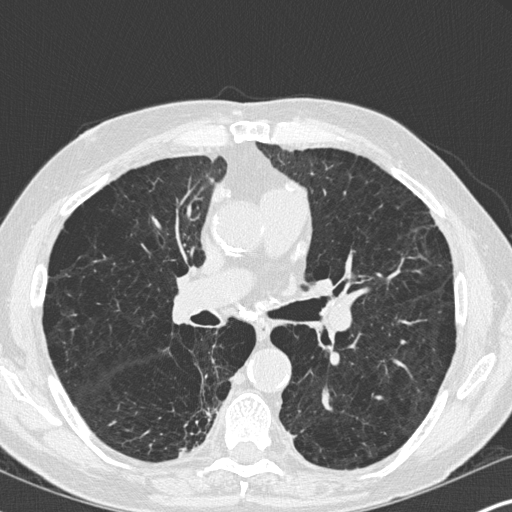
Slice 184/347 of a chest CT, counting up from the lowest; image width 320 mm, slice thickness 1.00 mm. Pulmonary nodule, outlined by all four readers, two of them on this slice. Box on this slice left=108, top=420, right=118, bottom=427, the union of the readers' outlines on this slice; longest diameter on this slice 6.2 mm on average over the two outlines (5.6–6.8 mm). Ratings, by the readers' most common answer with dissent counted, for the whole nodule: texture 5/5 (solid), all four readers agreeing; margin 5/5 (circumscribed), all four readers agreeing; sphericity split among the readers: 3/5 (ovoid) (two), 4/5 (two); calcification absent, all four readers agreeing; internal structure soft tissue from all four readers; subtlety split among the readers: 4/5 (two), 5/5 (two); malignancy likelihood 3/5 from all four readers. Scale key (1–5): texture non-solid→solid, margin indistinct→circumscribed, sphericity linear→round, subtlety extremely subtle→obvious, malignancy likelihood highly unlikely→highly suspicious of cancer. Box edges are in pixels from the top-left corner of the image.
Acquired at 120 kVp and reconstructed with the B45f kernel.